One axial slice (174 of 260, counting up from the lowest) of a chest CT acquired at 120 kVp with the B45f kernel; the image is 320 mm wide and the slice is 1.00 mm thick.
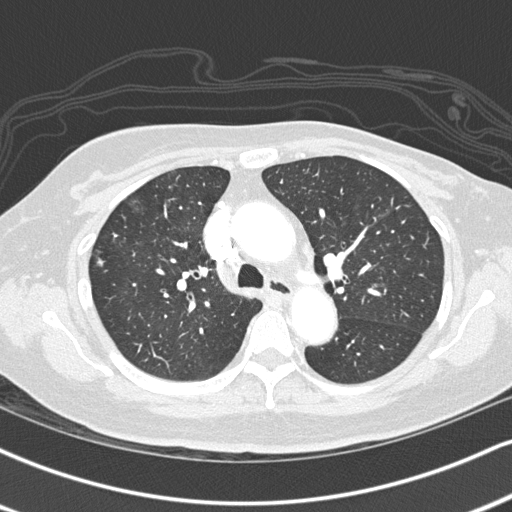
Pulmonary nodule outlined by two of the four readers; box left=97, top=257, right=104, bottom=268 (the union of the readers' outlines on this slice); the two outlines give a longest diameter on this slice between 6.2 and 7.1 mm. The readers' ratings, as ranges where they differ, for the whole nodule: texture from 2/5 to 5/5 (solid) across the two readers; margin from 1/5 (indistinct) to 5/5 (circumscribed) across the two readers; sphericity from 4/5 to 5/5 (round) across the two readers; calcification absent from both readers; internal structure soft tissue, both readers agreeing; subtlety 3/5, both readers agreeing; malignancy likelihood 2/5 from both readers. Scale key (1–5): texture non-solid→solid, margin indistinct→circumscribed, sphericity linear→round, subtlety extremely subtle→obvious, malignancy likelihood highly unlikely→highly suspicious of cancer. Box edges are in pixels from the top-left corner of the image.